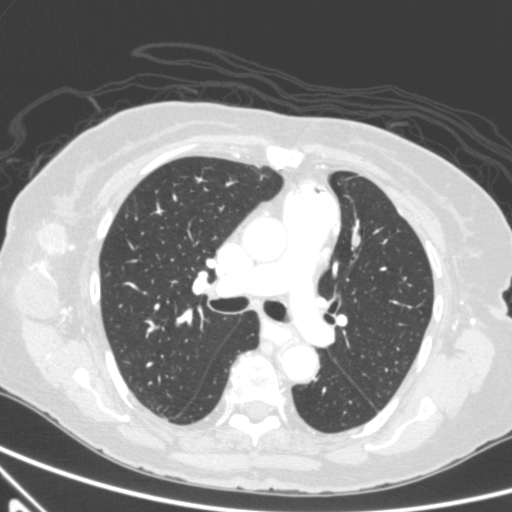
Axial chest CT slice 351 of 590 (counted from the lowest slice); 0.90 mm thick, image width 321 mm. Pulmonary nodule at left=354, top=236, right=361, bottom=247 (box = the union of the readers' outlines on this slice), outlined by all four readers, three of them on this slice; longest diameter on this slice 6.5 mm on average over the three outlines (5.4–7.1 mm). The readers' prevailing ratings and who disagreed, for the whole nodule: texture 5/5 (solid) from all four readers; margin 4/5 by two of four readers; the rest gave 3/5 (one), 5/5 (circumscribed) (one); sphericity split among the readers: 3/5 (ovoid) (two), 4/5 (two); calcification absent from all four readers; internal structure soft tissue from all four readers; most readers (three of four) put subtlety at 5/5, others 4/5 (one); malignancy likelihood split among the readers: 3/5 (two), 5/5 (two). Scale key (1–5): texture non-solid→solid, margin indistinct→circumscribed, sphericity linear→round, subtlety extremely subtle→obvious, malignancy likelihood highly unlikely→highly suspicious of cancer. Box edges are in pixels from the top-left corner of the image.
Acquired at 120 kVp and reconstructed with the B kernel.